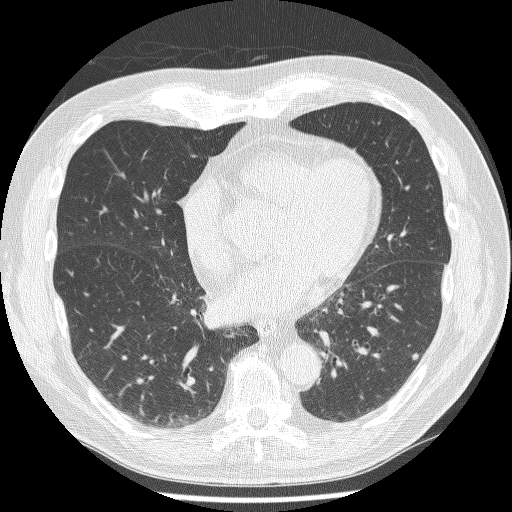
One axial slice (102 of 244, counting up from the lowest) of a chest CT acquired at 120 kVp with the BONE kernel; the image is 345 mm wide and the slice is 1.25 mm thick.
Pulmonary nodule, outlined by all four readers. Box on this slice left=411, top=353, right=419, bottom=361, the union of the readers' outlines on this slice; median longest diameter on this slice 5.8 mm (readers' outlines 5.3–6.2 mm). Median ratings and the readers' spread, for the whole nodule: texture 5/5 (solid), all four readers agreeing; margin 4.5/5 at the median of four readers, spread 4/5 to 5/5 (circumscribed); sphericity 4/5 at the median of four readers, spread 4/5 to 5/5 (round); calcification absent, all four readers agreeing; internal structure soft tissue from all four readers; subtlety 4/5 at the median of four readers, spread 3–5; median malignancy likelihood 3/5 (readers ranged 2–4). Scale key (1–5): texture non-solid→solid, margin indistinct→circumscribed, sphericity linear→round, subtlety extremely subtle→obvious, malignancy likelihood highly unlikely→highly suspicious of cancer. Box edges are in pixels from the top-left corner of the image.